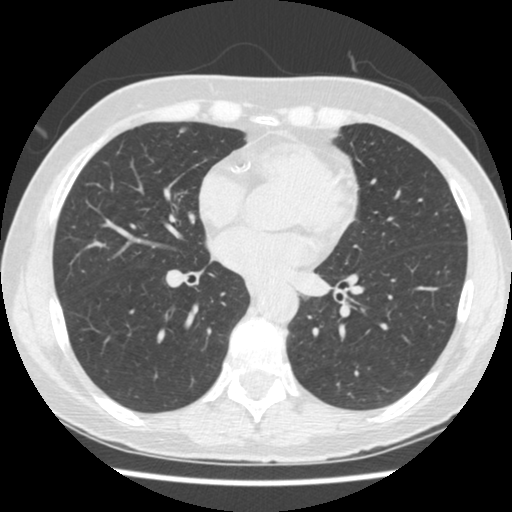
Axial chest CT slice 219 of 481 (counted from the lowest slice); tube voltage 120 kVp, convolution kernel STANDARD; slices 1.25 mm thick, image width 310 mm.
Pulmonary nodule at left=179, top=128, right=186, bottom=133 (box = the union of the readers' outlines on this slice), outlined by all four readers; the four outlines give a longest diameter on this slice between 1.7 and 4.4 mm. The readers' ratings, as ranges where they differ, for the whole nodule: texture from 4/5 to 5/5 (solid) across the four readers; margin from 4/5 to 5/5 (circumscribed) across the four readers; sphericity from 3/5 (ovoid) to 5/5 (round) across the four readers; calcification absent from all four readers; internal structure soft tissue from all four readers; subtlety rated between 3 and 5 out of 5 by the four readers; malignancy likelihood 2–3/5 (the readers disagree). Scale key (1–5): texture non-solid→solid, margin indistinct→circumscribed, sphericity linear→round, subtlety extremely subtle→obvious, malignancy likelihood highly unlikely→highly suspicious of cancer. Box edges are in pixels from the top-left corner of the image.